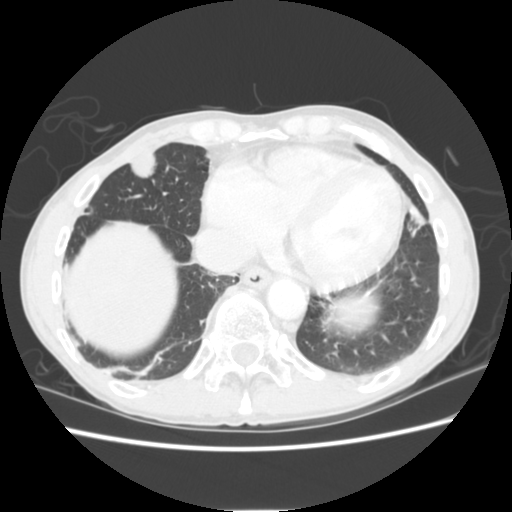
Axial chest CT slice 60 of 255 (counted from the lowest slice); tube voltage 120 kVp, convolution kernel STANDARD; slices 2.50 mm thick, image width 340 mm.
Pulmonary nodule at left=129, top=151, right=158, bottom=179 (box = the union of the readers' outlines on this slice), outlined by all four readers; median longest diameter on this slice 20.1 mm (readers' outlines 18.1–20.5 mm). Ratings, median across the readers with their spread, for the whole nodule: texture 5/5 (solid), all four readers agreeing; margin 4.5/5 at the median of four readers, spread 4/5 to 5/5 (circumscribed); sphericity 4/5 at the median of four readers, spread 3/5 (ovoid) to 5/5 (round); calcification absent, all four readers agreeing; internal structure soft tissue, all four readers agreeing; subtlety 5/5 from all four readers; median malignancy likelihood 5/5 (readers ranged 3–5). Scale key (1–5): texture non-solid→solid, margin indistinct→circumscribed, sphericity linear→round, subtlety extremely subtle→obvious, malignancy likelihood highly unlikely→highly suspicious of cancer. Box edges are in pixels from the top-left corner of the image.